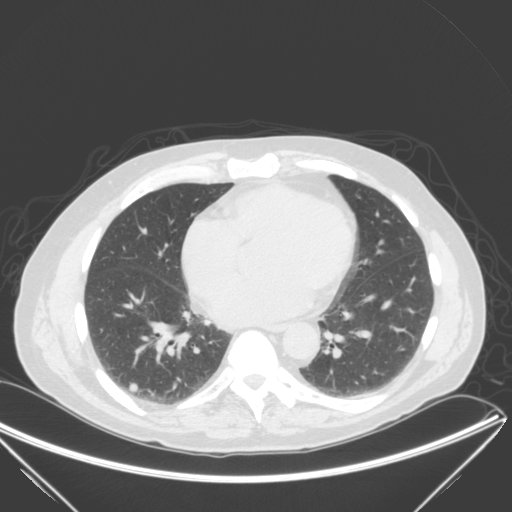
Chest CT, axial plane, 120 kVp, kernel B. Slice 95/280 from the bottom of the scan; thickness 2.00 mm; image width 412 mm.
Pulmonary nodule at left=128, top=382, right=139, bottom=393 (box = the union of the readers' outlines on this slice), outlined by all four readers; longest diameter on this slice 8.0–9.8 mm across the four outlines. Ratings across the readers, for the whole nodule: texture 5/5 (solid) from all four readers; margin from 4/5 to 5/5 (circumscribed) across the four readers; sphericity from 4/5 to 5/5 (round) across the four readers; calcification absent from all four readers; internal structure soft tissue from all four readers; subtlety 4–5/5 (the readers disagree); malignancy likelihood rated between 3 and 5 out of 5 by the four readers. Scale key (1–5): texture non-solid→solid, margin indistinct→circumscribed, sphericity linear→round, subtlety extremely subtle→obvious, malignancy likelihood highly unlikely→highly suspicious of cancer. Box edges are in pixels from the top-left corner of the image.